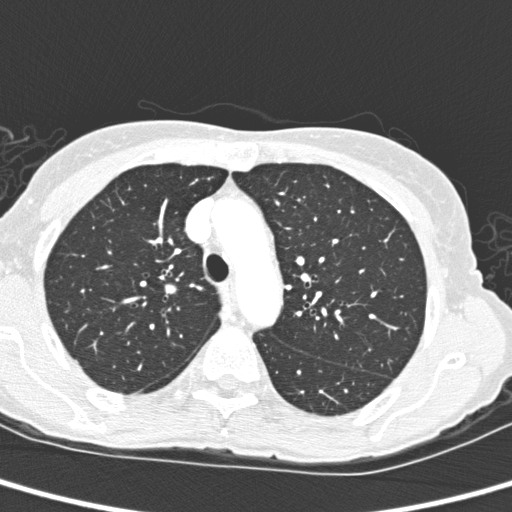
One axial slice (202 of 280, counting up from the lowest) of a chest CT acquired at 120 kVp with the D kernel; the image is 289 mm wide and the slice is 1.00 mm thick.
Pulmonary nodule outlined by all four readers; box left=165, top=284, right=177, bottom=294 (the union of the readers' outlines on this slice); longest diameter on this slice 7.2 mm on average over the four outlines (6.1–7.7 mm). The readers' prevailing ratings and who disagreed, for the whole nodule: texture 5/5 (solid) by three of four readers; the rest gave 4/5 (one); margin split among the readers: 4/5 (two), 5/5 (circumscribed) (two); sphericity 5/5 (round) by two of four readers; the rest gave 3/5 (ovoid) (one), 4/5 (one); calcification absent from all four readers; internal structure soft tissue, all four readers agreeing; subtlety split among the readers: 4/5 (two), 5/5 (two); malignancy likelihood 5/5 by two of four readers; the rest gave 2/5 (one), 4/5 (one). Scale key (1–5): texture non-solid→solid, margin indistinct→circumscribed, sphericity linear→round, subtlety extremely subtle→obvious, malignancy likelihood highly unlikely→highly suspicious of cancer. Box edges are in pixels from the top-left corner of the image.